Axial slice 186 of 350 of a chest CT (slice 1 is the lowest), reconstructed with the C kernel at 120 kVp; 1.50 mm slice thickness and 371 mm image width.
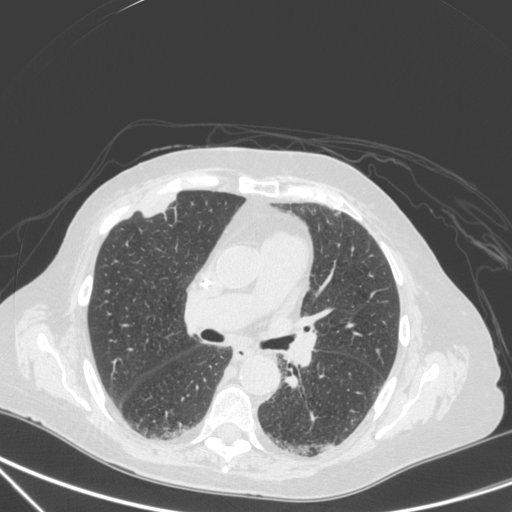
Pulmonary nodule, outlined by one of the four readers. Box on this slice left=143, top=197, right=176, bottom=217, that reader's outline on this slice; longest diameter on this slice 27.3 mm. That reader's ratings, for the whole nodule: texture 5/5 (solid); margin 4/5; sphericity 2/5; calcification absent; internal structure soft tissue; subtlety 5/5; malignancy likelihood 4/5. Scale key (1–5): texture non-solid→solid, margin indistinct→circumscribed, sphericity linear→round, subtlety extremely subtle→obvious, malignancy likelihood highly unlikely→highly suspicious of cancer. Box edges are in pixels from the top-left corner of the image.